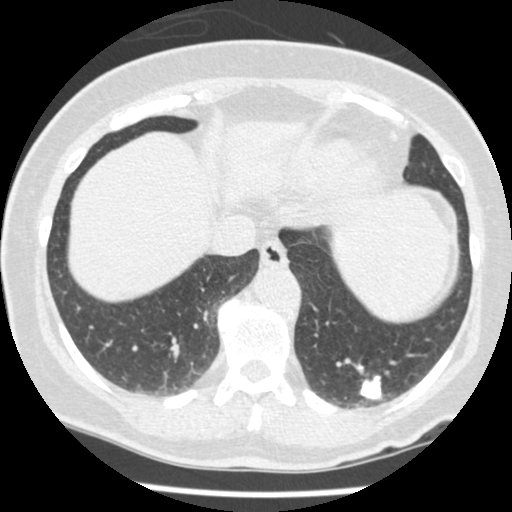
Axial chest CT slice 126 of 465 (counted from the lowest slice); tube voltage 120 kVp, convolution kernel STANDARD; slices 1.25 mm thick, image width 300 mm.
Pulmonary nodule at left=358, top=375, right=383, bottom=401 (box = the union of the readers' outlines on this slice), outlined by all four readers; the four outlines give a longest diameter on this slice between 13.3 and 16.3 mm. The readers' ratings, as ranges where they differ, for the whole nodule: texture 5/5 (solid) from all four readers; margin from 3/5 to 5/5 (circumscribed) across the four readers; sphericity from 3/5 (ovoid) to 4/5 across the four readers; calcification: absent (two), solid calcification (one), central calcification (one); internal structure soft tissue from all four readers; subtlety 5/5, all four readers agreeing; malignancy likelihood 1–5/5 (the readers disagree). Scale key (1–5): texture non-solid→solid, margin indistinct→circumscribed, sphericity linear→round, subtlety extremely subtle→obvious, malignancy likelihood highly unlikely→highly suspicious of cancer. Box edges are in pixels from the top-left corner of the image.